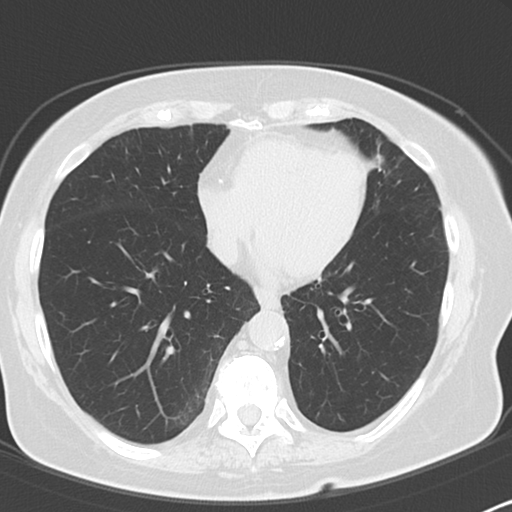
Axial chest CT slice 42 of 101 (counted from the lowest slice); 3.00 mm thick, image width 300 mm. Pulmonary nodule at left=372, top=154, right=384, bottom=168 (box = the union of the readers' outlines on this slice), outlined by all four readers, three of them on this slice; longest diameter on this slice 7.4 mm on average over the three outlines (5.4–9.3 mm). Ratings, by the readers' most common answer with dissent counted, for the whole nodule: texture 5/5 (solid) from all four readers; margin 5/5 (circumscribed) by three of four readers; the rest gave 4/5 (one); sphericity 5/5 (round) by three of four readers; the rest gave 3/5 (ovoid) (one); calcification split among the readers: absent (two), central calcification (two); internal structure soft tissue, all four readers agreeing; subtlety 5/5, all four readers agreeing; malignancy likelihood split among the readers: 1/5 (two), 4/5 (two). Scale key (1–5): texture non-solid→solid, margin indistinct→circumscribed, sphericity linear→round, subtlety extremely subtle→obvious, malignancy likelihood highly unlikely→highly suspicious of cancer. Box edges are in pixels from the top-left corner of the image.
Scan settings: 120 kVp, B45f reconstruction kernel.